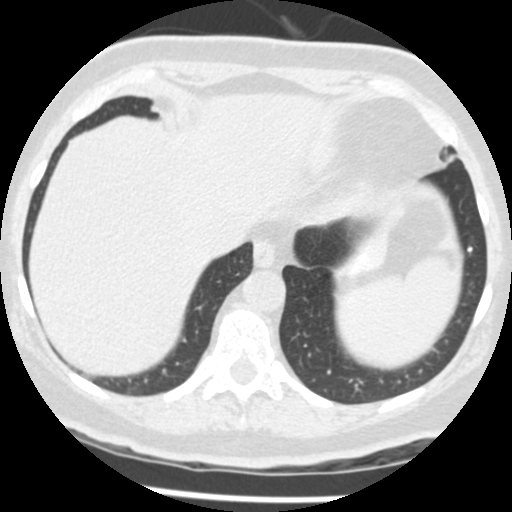
Axial chest CT slice 105 of 433 (counted from the lowest slice); tube voltage 120 kVp, convolution kernel STANDARD; slices 1.25 mm thick, image width 280 mm.
Pulmonary nodule, outlined by two of the four readers. Box on this slice left=467, top=246, right=473, bottom=253, the union of the readers' outlines on this slice; median longest diameter on this slice 4.1 mm (readers' outlines 4.0–4.3 mm). Median ratings and the readers' spread, for the whole nodule: texture 5/5 (solid) from both readers; margin 5/5 (circumscribed), both readers agreeing; sphericity 5/5 (round) from both readers; calcification solid calcification, both readers agreeing; internal structure soft tissue, both readers agreeing; subtlety 5/5 from both readers; malignancy likelihood 1/5 from both readers. Scale key (1–5): texture non-solid→solid, margin indistinct→circumscribed, sphericity linear→round, subtlety extremely subtle→obvious, malignancy likelihood highly unlikely→highly suspicious of cancer. Box edges are in pixels from the top-left corner of the image.